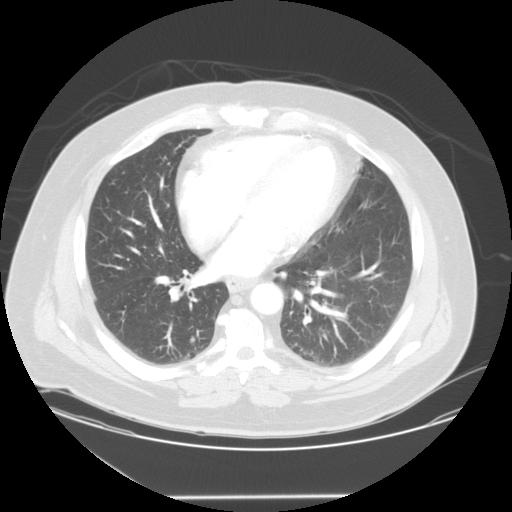
Axial chest CT slice 69 of 127 (counted from the lowest slice); tube voltage 120 kVp, convolution kernel STANDARD; slices 2.50 mm thick, image width 440 mm.
Pulmonary nodule, outlined by all four readers. Box on this slice left=188, top=336, right=195, bottom=343, the union of the readers' outlines on this slice; longest diameter on this slice 6.1 mm on average over the four outlines (3.8–7.4 mm). The readers' prevailing ratings and who disagreed, for the whole nodule: texture 5/5 (solid) from all four readers; margin split among the readers: 4/5 (two), 5/5 (circumscribed) (two); sphericity 4/5 by two of four readers; the rest gave 3/5 (ovoid) (one), 5/5 (round) (one); calcification absent, all four readers agreeing; internal structure soft tissue from all four readers; subtlety 4/5 by three of four readers; the rest gave 3/5 (one); malignancy likelihood split among the readers: 2/5 (two), 3/5 (two). Scale key (1–5): texture non-solid→solid, margin indistinct→circumscribed, sphericity linear→round, subtlety extremely subtle→obvious, malignancy likelihood highly unlikely→highly suspicious of cancer. Box edges are in pixels from the top-left corner of the image.